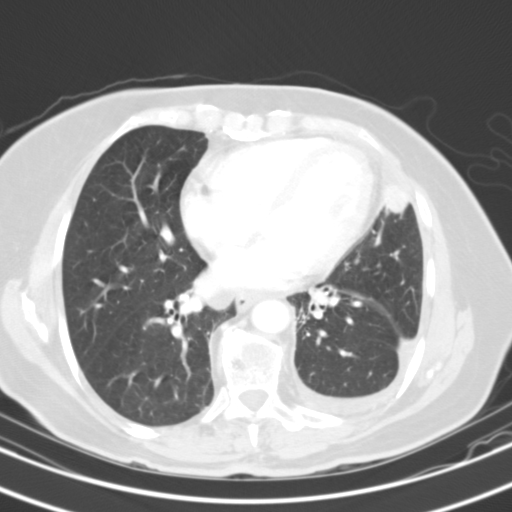
One axial slice (60 of 121, counting up from the lowest) of a chest CT acquired at 130 kVp with the B31s kernel; the image is 314 mm wide and the slice is 3.00 mm thick.
Pulmonary nodule outlined by two of the four readers; box left=383, top=183, right=410, bottom=214 (the union of the readers' outlines on this slice); longest diameter on this slice 18.5 mm on average over the two outlines (16.9–20.1 mm). Ratings, by the readers' most common answer with dissent counted, for the whole nodule: texture 5/5 (solid) from both readers; margin split among the readers: 3/5 (one), 4/5 (one); sphericity split among the readers: 4/5 (one), 5/5 (round) (one); calcification absent from both readers; internal structure soft tissue from both readers; subtlety split among the readers: 3/5 (one), 5/5 (one); malignancy likelihood split among the readers: 3/5 (one), 4/5 (one). Scale key (1–5): texture non-solid→solid, margin indistinct→circumscribed, sphericity linear→round, subtlety extremely subtle→obvious, malignancy likelihood highly unlikely→highly suspicious of cancer. Box edges are in pixels from the top-left corner of the image.